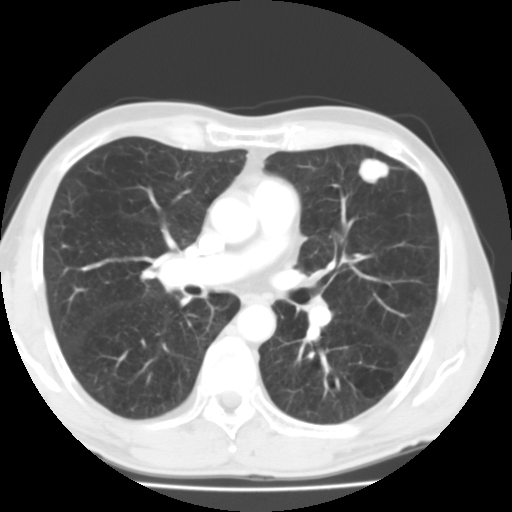
Axial chest CT slice 65 of 119 (counted from the lowest slice); tube voltage 135 kVp, convolution kernel FC01; slices 3.00 mm thick, image width 328 mm.
Pulmonary nodule at left=358, top=158, right=391, bottom=185 (box = the union of the readers' outlines on this slice), outlined by all four readers; median longest diameter on this slice 20.1 mm (readers' outlines 18.8–20.7 mm). Median ratings and the readers' spread, for the whole nodule: texture 5/5 (solid), all four readers agreeing; median margin 5/5 (circumscribed) (readers ranged 4/5 to 5/5 (circumscribed)); median sphericity 4/5 (readers ranged 3/5 (ovoid) to 4/5); calcification: absent (three), central calcification (one); internal structure soft tissue, all four readers agreeing; subtlety 5/5 from all four readers; malignancy likelihood 4/5 at the median of four readers, spread 1–5. Scale key (1–5): texture non-solid→solid, margin indistinct→circumscribed, sphericity linear→round, subtlety extremely subtle→obvious, malignancy likelihood highly unlikely→highly suspicious of cancer. Box edges are in pixels from the top-left corner of the image.